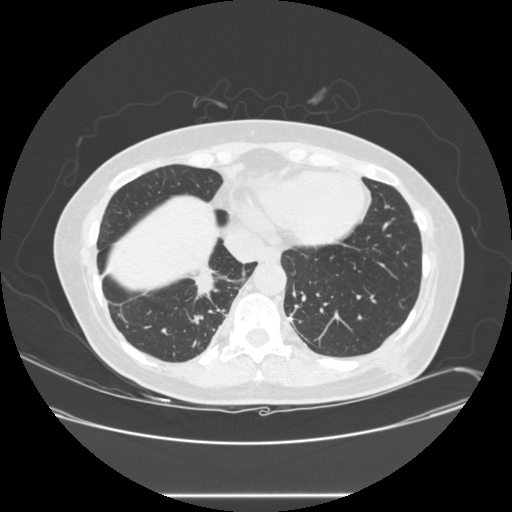
Slice 93/257 of a chest CT, counting up from the lowest; image width 400 mm, slice thickness 1.25 mm. Pulmonary nodule at left=192, top=266, right=214, bottom=299 (box = the union of the readers' outlines on this slice), outlined by all four readers; median longest diameter on this slice 24.6 mm (readers' outlines 22.2–27.4 mm). Ratings, median across the readers with their spread, for the whole nodule: texture 5/5 (solid) from all four readers; median margin 4.5/5 (readers ranged 1/5 (indistinct) to 5/5 (circumscribed)); median sphericity 3.5/5 (readers ranged 3/5 (ovoid) to 4/5); calcification absent from all four readers; internal structure soft tissue from all four readers; subtlety 5/5, all four readers agreeing; malignancy likelihood 5/5, all four readers agreeing. Scale key (1–5): texture non-solid→solid, margin indistinct→circumscribed, sphericity linear→round, subtlety extremely subtle→obvious, malignancy likelihood highly unlikely→highly suspicious of cancer. Box edges are in pixels from the top-left corner of the image.
Tube voltage 120 kVp; convolution kernel STANDARD.